Chest CT, axial plane, 120 kVp, kernel B30f. Slice 196/493 from the bottom of the scan; thickness 0.75 mm; image width 390 mm.
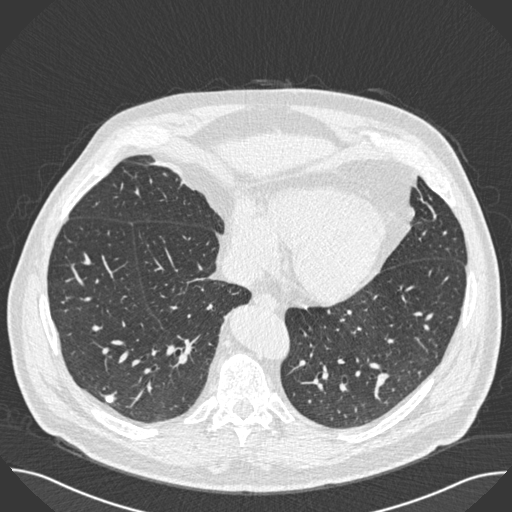
Pulmonary nodule, outlined by three of the four readers. Box on this slice left=105, top=395, right=114, bottom=403, the union of the readers' outlines on this slice; median longest diameter on this slice 7.0 mm (readers' outlines 6.6–7.5 mm). Median ratings and the readers' spread, for the whole nodule: texture 5/5 (solid), all three readers agreeing; margin 5/5 (circumscribed), all three readers agreeing; median sphericity 4/5 (readers ranged 4/5 to 5/5 (round)); calcification solid calcification from all three readers; internal structure soft tissue from all three readers; median subtlety 5/5 (readers ranged 4–5); malignancy likelihood 1/5, all three readers agreeing. Scale key (1–5): texture non-solid→solid, margin indistinct→circumscribed, sphericity linear→round, subtlety extremely subtle→obvious, malignancy likelihood highly unlikely→highly suspicious of cancer. Box edges are in pixels from the top-left corner of the image.